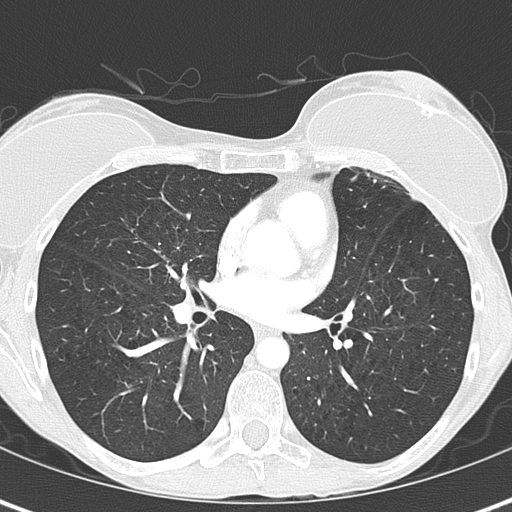
Axial slice 197 of 345 of a chest CT (slice 1 is the lowest), reconstructed with the B70f kernel at 120 kVp; 2.00 mm slice thickness and 277 mm image width.
Pulmonary nodule outlined by all four readers; box left=343, top=338, right=353, bottom=349 (the union of the readers' outlines on this slice); longest diameter on this slice 6.3 mm on average over the four outlines (6.0–6.6 mm). Ratings, by the readers' most common answer with dissent counted, for the whole nodule: texture 5/5 (solid), all four readers agreeing; margin 5/5 (circumscribed) from all four readers; sphericity split among the readers: 4/5 (two), 5/5 (round) (two); calcification split among the readers: laminated calcification (two), solid calcification (two); internal structure soft tissue from all four readers; subtlety 5/5 by two of four readers; the rest gave 2/5 (one), 3/5 (one); malignancy likelihood 1/5 from all four readers. Scale key (1–5): texture non-solid→solid, margin indistinct→circumscribed, sphericity linear→round, subtlety extremely subtle→obvious, malignancy likelihood highly unlikely→highly suspicious of cancer. Box edges are in pixels from the top-left corner of the image.